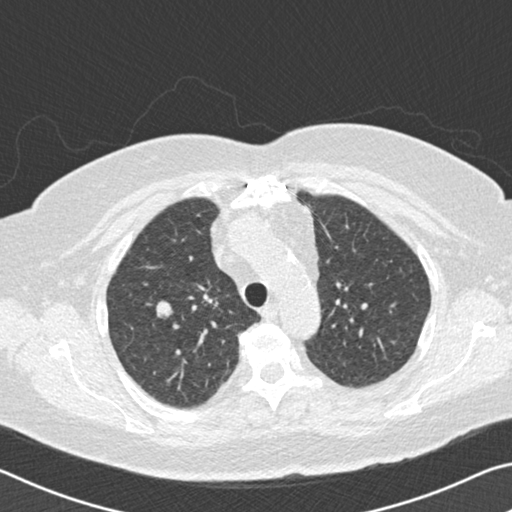
Axial chest CT slice 129 of 167 (counted from the lowest slice); tube voltage 120 kVp, convolution kernel B30f; slices 2.00 mm thick, image width 340 mm.
Pulmonary nodule at left=156, top=300, right=174, bottom=319 (box = the union of the readers' outlines on this slice), outlined by all four readers; longest diameter on this slice 11.0–14.0 mm across the four outlines. Ratings across the readers, for the whole nodule: texture 5/5 (solid) from all four readers; margin from 4/5 to 5/5 (circumscribed) across the four readers; sphericity from 3/5 (ovoid) to 5/5 (round) across the four readers; calcification absent from all four readers; internal structure soft tissue from all four readers; subtlety rated between 4 and 5 out of 5 by the four readers; malignancy likelihood 3–5/5 (the readers disagree). Scale key (1–5): texture non-solid→solid, margin indistinct→circumscribed, sphericity linear→round, subtlety extremely subtle→obvious, malignancy likelihood highly unlikely→highly suspicious of cancer. Box edges are in pixels from the top-left corner of the image.